Axial slice 50 of 109 of a chest CT (slice 1 is the lowest), reconstructed with the LUNG kernel at 120 kVp; 2.50 mm slice thickness and 340 mm image width.
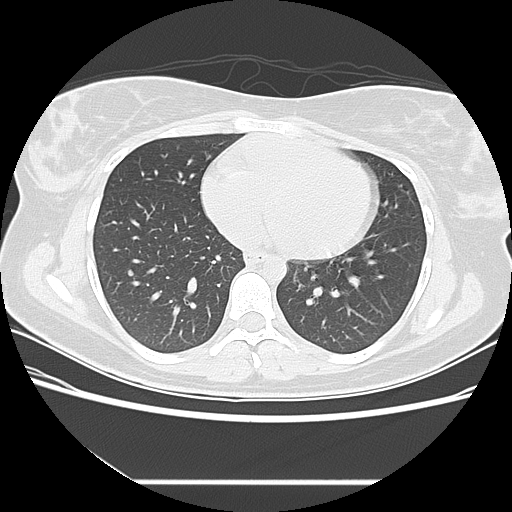
Pulmonary nodule outlined by three of the four readers; box left=127, top=269, right=135, bottom=277 (the union of the readers' outlines on this slice); median longest diameter on this slice 5.1 mm (readers' outlines 4.8–6.3 mm). Ratings, median across the readers with their spread, for the whole nodule: median texture 4/5 (readers ranged 1/5 (non-solid) to 5/5 (solid)); margin 4/5 from all three readers; sphericity 4/5 at the median of three readers, spread 4/5 to 5/5 (round); calcification absent from all three readers; internal structure soft tissue from all three readers; median subtlety 2/5 (readers ranged 1–5); malignancy likelihood 3/5 from all three readers. Scale key (1–5): texture non-solid→solid, margin indistinct→circumscribed, sphericity linear→round, subtlety extremely subtle→obvious, malignancy likelihood highly unlikely→highly suspicious of cancer. Box edges are in pixels from the top-left corner of the image.